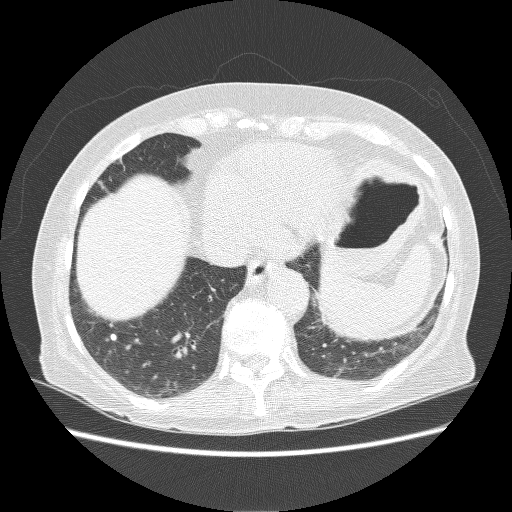
Chest CT, axial plane, 120 kVp, kernel BONE. Slice 78/259 from the bottom of the scan; thickness 1.25 mm; image width 360 mm.
Pulmonary nodule at left=110, top=333, right=117, bottom=341 (box = the union of the readers' outlines on this slice), outlined by all four readers; median longest diameter on this slice 6.2 mm (readers' outlines 5.7–6.5 mm). Ratings, median across the readers with their spread, for the whole nodule: texture 5/5 (solid) from all four readers; margin 5/5 (circumscribed) from all four readers; median sphericity 4.5/5 (readers ranged 4/5 to 5/5 (round)); calcification solid calcification from all four readers; internal structure soft tissue, all four readers agreeing; subtlety 5/5 at the median of four readers, spread 4–5; malignancy likelihood 1/5 from all four readers. Scale key (1–5): texture non-solid→solid, margin indistinct→circumscribed, sphericity linear→round, subtlety extremely subtle→obvious, malignancy likelihood highly unlikely→highly suspicious of cancer. Box edges are in pixels from the top-left corner of the image.